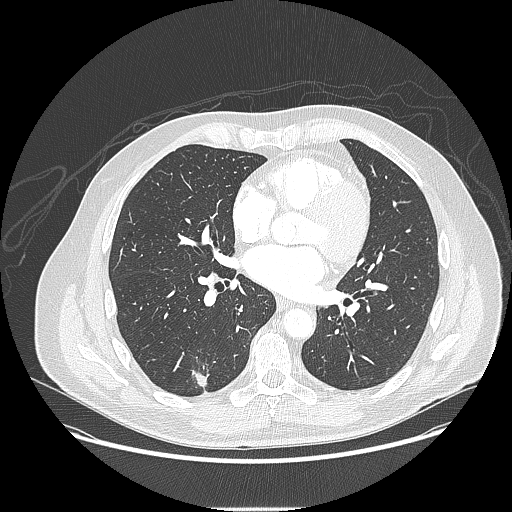
One axial slice (88 of 214, counting up from the lowest) of a chest CT acquired at 120 kVp with the LUNG kernel; the image is 420 mm wide and the slice is 1.25 mm thick.
Pulmonary nodule outlined by all four readers, three of them on this slice; box left=190, top=369, right=210, bottom=388 (the union of the readers' outlines on this slice); longest diameter on this slice 15.4 mm on average over the three outlines (13.0–19.4 mm). The readers' prevailing ratings and who disagreed, for the whole nodule: most readers (three of four) put texture at 5/5 (solid), others 4/5 (one); most readers (three of four) put margin at 4/5, others 1/5 (indistinct) (one); sphericity split among the readers: 2/5 (two), 3/5 (ovoid) (two); calcification absent from all four readers; internal structure soft tissue from all four readers; subtlety split among the readers: 4/5 (two), 5/5 (two); malignancy likelihood 4/5 by three of four readers; the rest gave 3/5 (one). Scale key (1–5): texture non-solid→solid, margin indistinct→circumscribed, sphericity linear→round, subtlety extremely subtle→obvious, malignancy likelihood highly unlikely→highly suspicious of cancer. Box edges are in pixels from the top-left corner of the image.